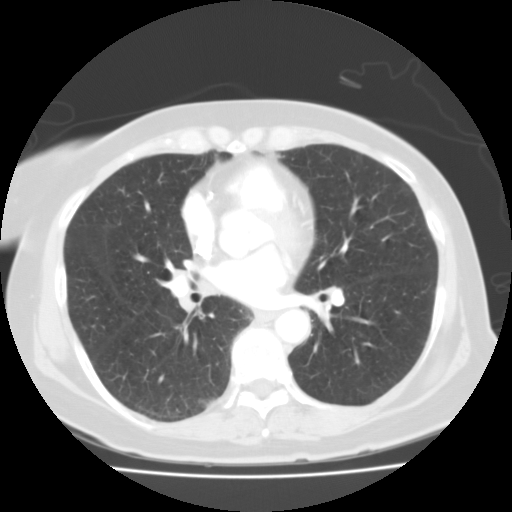
Axial chest CT slice 61 of 118 (counted from the lowest slice); 3.00 mm thick, image width 340 mm. The readers outlined no nodule of 3 mm or more on this slice.
Scan settings: 135 kVp, FC01 reconstruction kernel.